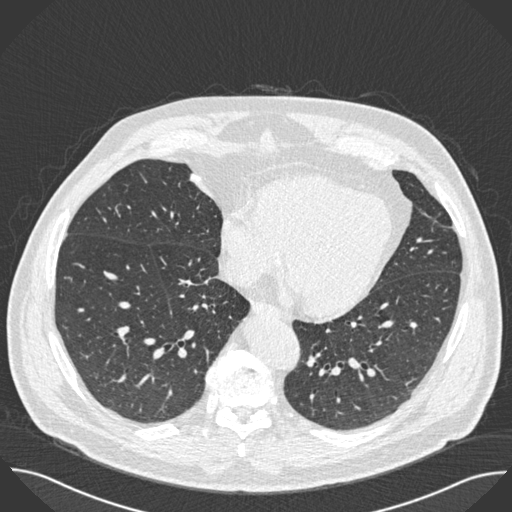
Axial slice 212 of 493 of a chest CT (slice 1 is the lowest), reconstructed with the B30f kernel at 120 kVp; 0.75 mm slice thickness and 390 mm image width.
Pulmonary nodule at left=189, top=173, right=201, bottom=185 (box = the union of the readers' outlines on this slice), outlined by all four readers, three of them on this slice; longest diameter on this slice 8.9 mm on average over the three outlines (7.8–9.9 mm). Ratings, by the readers' most common answer with dissent counted, for the whole nodule: texture 5/5 (solid), all four readers agreeing; margin 5/5 (circumscribed), all four readers agreeing; sphericity 4/5 by three of four readers; the rest gave 3/5 (ovoid) (one); calcification solid calcification by three of four readers, central calcification (one); internal structure soft tissue, all four readers agreeing; subtlety split among the readers: 4/5 (two), 5/5 (two); malignancy likelihood 1/5, all four readers agreeing. Scale key (1–5): texture non-solid→solid, margin indistinct→circumscribed, sphericity linear→round, subtlety extremely subtle→obvious, malignancy likelihood highly unlikely→highly suspicious of cancer. Box edges are in pixels from the top-left corner of the image.